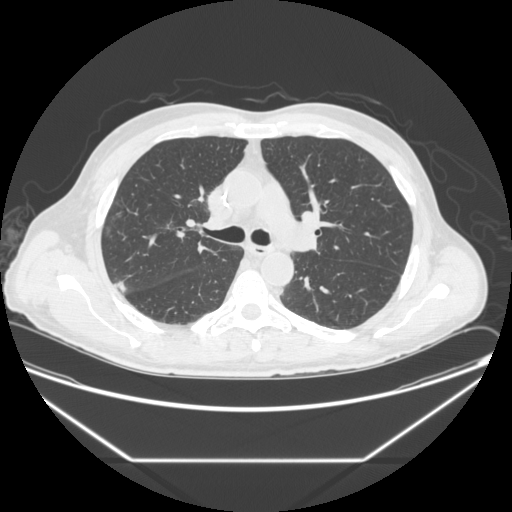
One axial slice (144 of 251, counting up from the lowest) of a chest CT acquired at 120 kVp with the STANDARD kernel; the image is 414 mm wide and the slice is 1.25 mm thick.
Pulmonary nodule at left=115, top=281, right=127, bottom=294 (box = the union of the readers' outlines on this slice), outlined by all four readers; longest diameter on this slice 7.2–11.5 mm across the four outlines. Ratings across the readers, for the whole nodule: texture 5/5 (solid) from all four readers; margin from 2/5 to 5/5 (circumscribed) across the four readers; sphericity from 3/5 (ovoid) to 4/5 across the four readers; calcification absent, all four readers agreeing; internal structure soft tissue from all four readers; subtlety 3–4/5 (the readers disagree); malignancy likelihood 2–3/5 (the readers disagree). Scale key (1–5): texture non-solid→solid, margin indistinct→circumscribed, sphericity linear→round, subtlety extremely subtle→obvious, malignancy likelihood highly unlikely→highly suspicious of cancer. Box edges are in pixels from the top-left corner of the image.